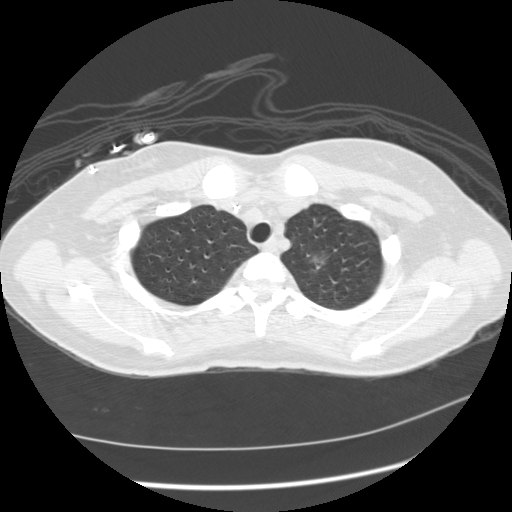
Slice 171/209 of a chest CT, counting up from the lowest; image width 355 mm, slice thickness 1.25 mm. Pulmonary nodule, outlined by all four readers, two of them on this slice. Box on this slice left=308, top=251, right=328, bottom=270, the union of the readers' outlines on this slice; median longest diameter on this slice 12.5 mm (readers' outlines 8.8–16.2 mm). Median ratings and the readers' spread, for the whole nodule: texture 4/5 at the median of four readers, spread 4/5 to 5/5 (solid); margin 3.5/5 at the median of four readers, spread 3/5 to 4/5; sphericity 3.5/5 at the median of four readers, spread 2/5 to 5/5 (round); calcification absent from all four readers; internal structure soft tissue, all four readers agreeing; subtlety 5/5, all four readers agreeing; malignancy likelihood 4.5/5 at the median of four readers, spread 3–5. Scale key (1–5): texture non-solid→solid, margin indistinct→circumscribed, sphericity linear→round, subtlety extremely subtle→obvious, malignancy likelihood highly unlikely→highly suspicious of cancer. Box edges are in pixels from the top-left corner of the image.
Scan settings: 120 kVp, STANDARD reconstruction kernel.